Chest CT, axial plane, 120 kVp, kernel STANDARD. Slice 161/250 from the bottom of the scan; thickness 1.25 mm; image width 360 mm.
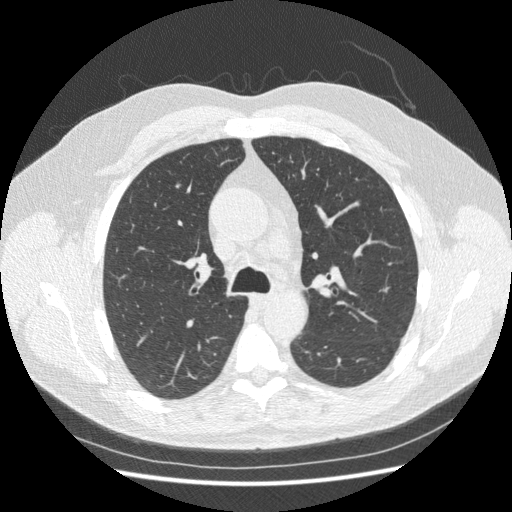
Pulmonary nodule, outlined by all four readers. Box on this slice left=174, top=182, right=182, bottom=189, the union of the readers' outlines on this slice; the four outlines give a longest diameter on this slice between 3.1 and 5.7 mm. The readers' ratings, as ranges where they differ, for the whole nodule: texture 5/5 (solid) from all four readers; margin from 4/5 to 5/5 (circumscribed) across the four readers; sphericity from 3/5 (ovoid) to 5/5 (round) across the four readers; calcification absent, all four readers agreeing; internal structure soft tissue, all four readers agreeing; subtlety 3–5/5 (the readers disagree); malignancy likelihood rated between 2 and 4 out of 5 by the four readers. Scale key (1–5): texture non-solid→solid, margin indistinct→circumscribed, sphericity linear→round, subtlety extremely subtle→obvious, malignancy likelihood highly unlikely→highly suspicious of cancer. Box edges are in pixels from the top-left corner of the image.